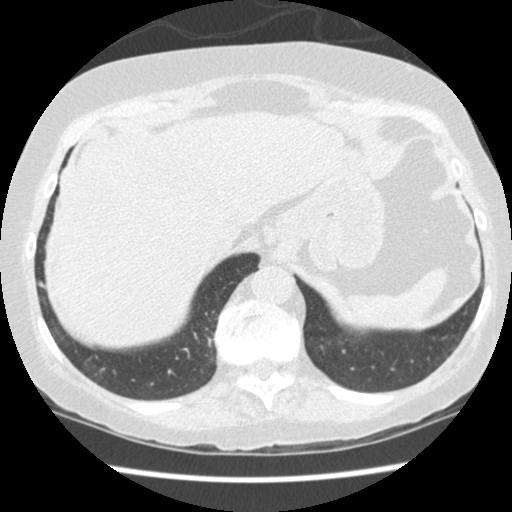
This is axial slice 61 of 458 (slice 1 is the lowest) of a chest CT; the image is 320 mm wide and the slice is 1.25 mm thick. Pulmonary nodule at left=38, top=281, right=45, bottom=288 (box = that reader's outline on this slice), outlined by one of the four readers; longest diameter on this slice 5.4 mm. That reader's ratings, for the whole nodule: texture 5/5 (solid); margin 4/5; sphericity 3/5 (ovoid); calcification absent; internal structure soft tissue; subtlety 3/5; malignancy likelihood 1/5. Scale key (1–5): texture non-solid→solid, margin indistinct→circumscribed, sphericity linear→round, subtlety extremely subtle→obvious, malignancy likelihood highly unlikely→highly suspicious of cancer. Box edges are in pixels from the top-left corner of the image.
Tube voltage 120 kVp; convolution kernel STANDARD.